Axial slice 122 of 177 of a chest CT (slice 1 is the lowest), reconstructed with the B30f kernel at 120 kVp; 2.00 mm slice thickness and 329 mm image width.
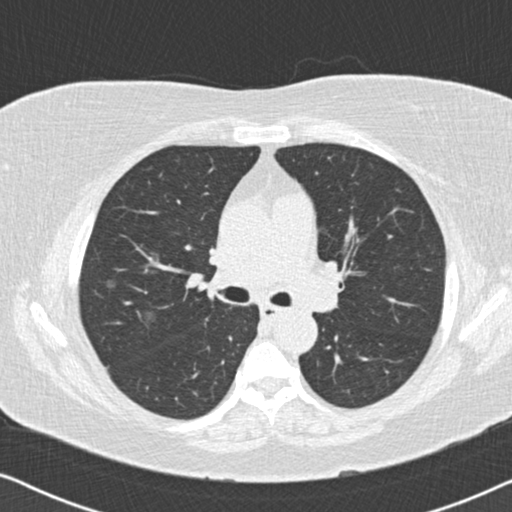
Three pulmonary nodules on this slice, listed from the image's left to its right. (1) Pulmonary nodule at left=105, top=280, right=116, bottom=289 (box = the union of the readers' outlines on this slice), outlined by two of the four readers; longest diameter on this slice 7.2–7.3 mm across the two outlines. The readers' ratings, as ranges where they differ, for the whole nodule: texture 1/5 (non-solid), both readers agreeing; margin from 1/5 (indistinct) to 2/5 across the two readers; sphericity from 4/5 to 5/5 (round) across the two readers; calcification absent from both readers; internal structure soft tissue, both readers agreeing; subtlety rated between 1 and 3 out of 5 by the two readers; malignancy likelihood 3/5 from both readers. (2) Pulmonary nodule outlined by two of the four readers; box left=145, top=311, right=156, bottom=323 (the union of the readers' outlines on this slice); longest diameter on this slice 8.4 mm on average over the two outlines (8.2–8.6 mm). The readers' prevailing ratings and who disagreed, for the whole nodule: texture 1/5 (non-solid) from both readers; margin 1/5 (indistinct), both readers agreeing; sphericity split among the readers: 2/5 (one), 5/5 (round) (one); calcification absent, both readers agreeing; internal structure soft tissue from both readers; subtlety split among the readers: 1/5 (one), 3/5 (one); malignancy likelihood 3/5 from both readers. (3) Pulmonary nodule, outlined by two of the four readers, one of them on this slice. Box on this slice left=151, top=253, right=158, bottom=259, the one reader's outline on this slice; longest diameter on this slice 5.5 mm. The readers' ratings, as ranges where they differ, for the whole nodule: texture 1/5 (non-solid), both readers agreeing; margin 1/5 (indistinct) from both readers; sphericity from 3/5 (ovoid) to 5/5 (round) across the two readers; calcification absent, both readers agreeing; internal structure soft tissue, both readers agreeing; subtlety 2–5/5 (the readers disagree); malignancy likelihood 3/5, both readers agreeing. Scale key (1–5): texture non-solid→solid, margin indistinct→circumscribed, sphericity linear→round, subtlety extremely subtle→obvious, malignancy likelihood highly unlikely→highly suspicious of cancer. Box edges are in pixels from the top-left corner of the image.